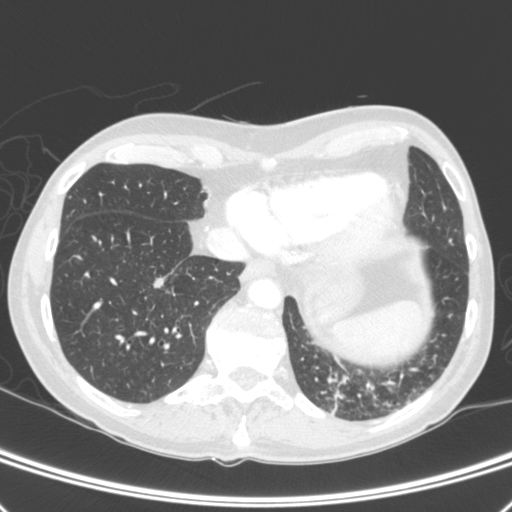
Chest CT, axial plane, 120 kVp, kernel C. Slice 98/392 from the bottom of the scan; thickness 1.50 mm; image width 327 mm.
Pulmonary nodule at left=153, top=278, right=165, bottom=289 (box = the union of the readers' outlines on this slice), outlined by three of the four readers; longest diameter on this slice 8.2–9.2 mm across the three outlines. The readers' ratings, as ranges where they differ, for the whole nodule: texture 5/5 (solid), all three readers agreeing; margin from 3/5 to 5/5 (circumscribed) across the three readers; sphericity 3/5 (ovoid) from all three readers; calcification absent from all three readers; internal structure soft tissue, all three readers agreeing; subtlety 4–5/5 (the readers disagree); malignancy likelihood 2–4/5 (the readers disagree). Scale key (1–5): texture non-solid→solid, margin indistinct→circumscribed, sphericity linear→round, subtlety extremely subtle→obvious, malignancy likelihood highly unlikely→highly suspicious of cancer. Box edges are in pixels from the top-left corner of the image.